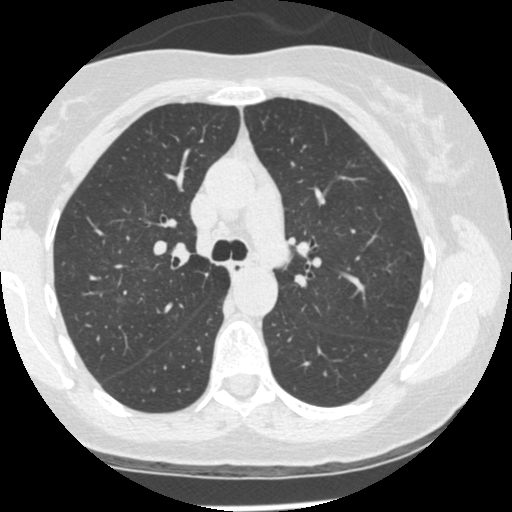
Slice 297/465 of a chest CT, counting up from the lowest; image width 300 mm, slice thickness 1.25 mm. Pulmonary nodule outlined by one of the four readers; box left=115, top=297, right=125, bottom=304 (that reader's outline on this slice); longest diameter on this slice 6.1 mm. That reader's ratings, for the whole nodule: texture 1/5 (non-solid); margin 1/5 (indistinct); sphericity 3/5 (ovoid); calcification absent; internal structure soft tissue; subtlety 5/5; malignancy likelihood 3/5. Scale key (1–5): texture non-solid→solid, margin indistinct→circumscribed, sphericity linear→round, subtlety extremely subtle→obvious, malignancy likelihood highly unlikely→highly suspicious of cancer. Box edges are in pixels from the top-left corner of the image.
Scan settings: 120 kVp, STANDARD reconstruction kernel.